Axial chest CT slice 152 of 426 (counted from the lowest slice); tube voltage 120 kVp, convolution kernel STANDARD; slices 1.25 mm thick, image width 280 mm.
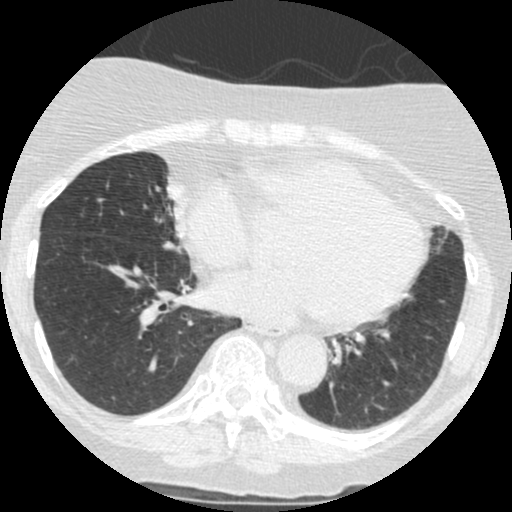
Pulmonary nodule at left=163, top=241, right=175, bottom=249 (box = that reader's outline on this slice), outlined by one of the four readers; longest diameter on this slice 6.7 mm. That reader's ratings, for the whole nodule: texture 5/5 (solid); margin 4/5; sphericity 4/5; calcification non-central calcification; internal structure soft tissue; subtlety 4/5; malignancy likelihood 2/5. Scale key (1–5): texture non-solid→solid, margin indistinct→circumscribed, sphericity linear→round, subtlety extremely subtle→obvious, malignancy likelihood highly unlikely→highly suspicious of cancer. Box edges are in pixels from the top-left corner of the image.